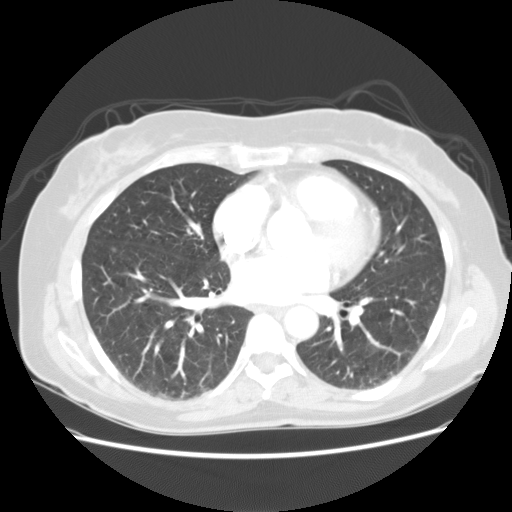
Chest CT, axial plane, 120 kVp, kernel STANDARD. Slice 56/113 from the bottom of the scan; thickness 2.50 mm; image width 360 mm.
Pulmonary nodule at left=113, top=247, right=117, bottom=251 (box = the one reader's outline on this slice), outlined by three of the four readers, one of them on this slice; longest diameter on this slice 4.0 mm. Median ratings and the readers' spread, for the whole nodule: texture 5/5 (solid) from all three readers; median margin 4/5 (readers ranged 4/5 to 5/5 (circumscribed)); sphericity 4/5 at the median of three readers, spread 4/5 to 5/5 (round); calcification absent from all three readers; internal structure soft tissue from all three readers; median subtlety 4/5 (readers ranged 3–5); malignancy likelihood 3/5 from all three readers. Scale key (1–5): texture non-solid→solid, margin indistinct→circumscribed, sphericity linear→round, subtlety extremely subtle→obvious, malignancy likelihood highly unlikely→highly suspicious of cancer. Box edges are in pixels from the top-left corner of the image.